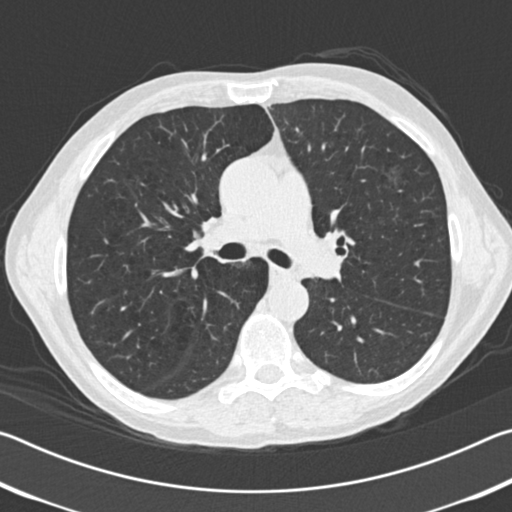
This is axial slice 113 of 192 (slice 1 is the lowest) of a chest CT; the image is 340 mm wide and the slice is 2.00 mm thick. Pulmonary nodule, outlined by one of the four readers. Box on this slice left=384, top=165, right=402, bottom=189, that reader's outline on this slice; longest diameter on this slice 16.2 mm. That reader's ratings, for the whole nodule: texture 1/5 (non-solid); margin 2/5; sphericity 5/5 (round); calcification absent; internal structure soft tissue; subtlety 4/5; malignancy likelihood 3/5. Scale key (1–5): texture non-solid→solid, margin indistinct→circumscribed, sphericity linear→round, subtlety extremely subtle→obvious, malignancy likelihood highly unlikely→highly suspicious of cancer. Box edges are in pixels from the top-left corner of the image.
Tube voltage 120 kVp; convolution kernel B30f.